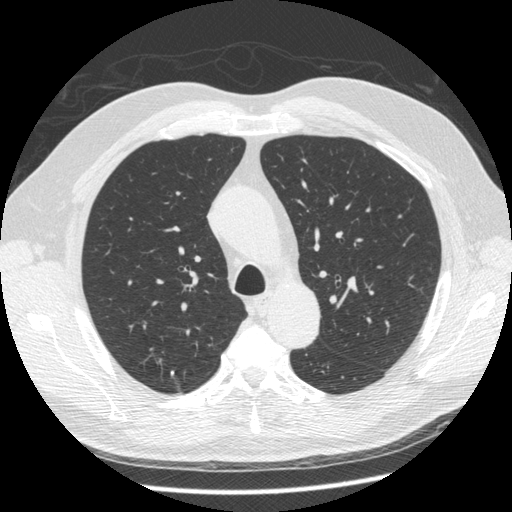
Axial slice 371 of 519 of a chest CT (slice 1 is the lowest), reconstructed with the STANDARD kernel at 120 kVp; 1.25 mm slice thickness and 360 mm image width.
Pulmonary nodule at left=171, top=371, right=174, bottom=375 (box = that reader's outline on this slice), outlined by one of the four readers; longest diameter on this slice 3.5 mm. Ratings by that reader, for the whole nodule: texture 5/5 (solid); margin 5/5 (circumscribed); sphericity 5/5 (round); calcification solid calcification; internal structure soft tissue; subtlety 4/5; malignancy likelihood 1/5. Scale key (1–5): texture non-solid→solid, margin indistinct→circumscribed, sphericity linear→round, subtlety extremely subtle→obvious, malignancy likelihood highly unlikely→highly suspicious of cancer. Box edges are in pixels from the top-left corner of the image.